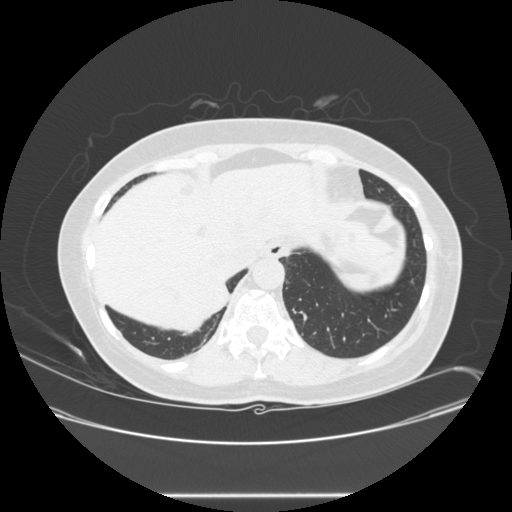
Chest CT, axial plane, 120 kVp, kernel STANDARD. Slice 77/257 from the bottom of the scan; thickness 1.25 mm; image width 400 mm.
Pulmonary nodule at left=212, top=288, right=229, bottom=315 (box = the one reader's outline on this slice), outlined by three of the four readers, one of them on this slice; longest diameter on this slice 24.1 mm. The readers' prevailing ratings and who disagreed, for the whole nodule: texture 5/5 (solid), all three readers agreeing; margin 5/5 (circumscribed) from all three readers; sphericity 4/5 from all three readers; calcification absent from all three readers; internal structure soft tissue from all three readers; subtlety 5/5, all three readers agreeing; malignancy likelihood split among the readers: 2/5 (one), 4/5 (one), 5/5 (one). Scale key (1–5): texture non-solid→solid, margin indistinct→circumscribed, sphericity linear→round, subtlety extremely subtle→obvious, malignancy likelihood highly unlikely→highly suspicious of cancer. Box edges are in pixels from the top-left corner of the image.